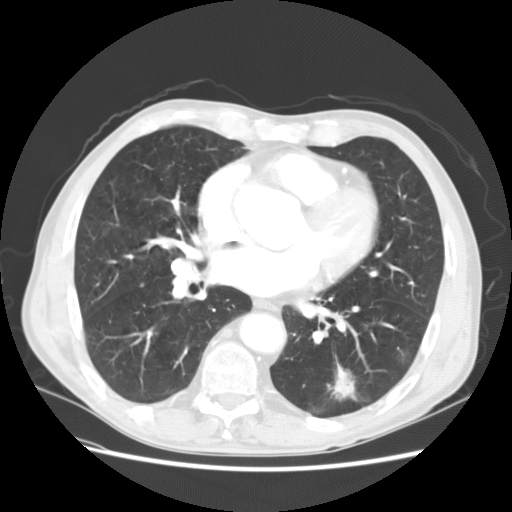
This is axial slice 71 of 147 (slice 1 is the lowest) of a chest CT; the image is 360 mm wide and the slice is 2.50 mm thick. Pulmonary nodule, outlined by all four readers. Box on this slice left=327, top=359, right=357, bottom=402, the union of the readers' outlines on this slice; the four outlines give a longest diameter on this slice between 22.7 and 32.1 mm. Ratings across the readers, for the whole nodule: texture from 3/5 (part-solid) to 5/5 (solid) across the four readers; margin from 2/5 to 5/5 (circumscribed) across the four readers; sphericity from 3/5 (ovoid) to 5/5 (round) across the four readers; calcification absent, all four readers agreeing; internal structure soft tissue, all four readers agreeing; subtlety 5/5 from all four readers; malignancy likelihood rated between 3 and 5 out of 5 by the four readers. Scale key (1–5): texture non-solid→solid, margin indistinct→circumscribed, sphericity linear→round, subtlety extremely subtle→obvious, malignancy likelihood highly unlikely→highly suspicious of cancer. Box edges are in pixels from the top-left corner of the image.
Tube voltage 120 kVp; convolution kernel STANDARD.